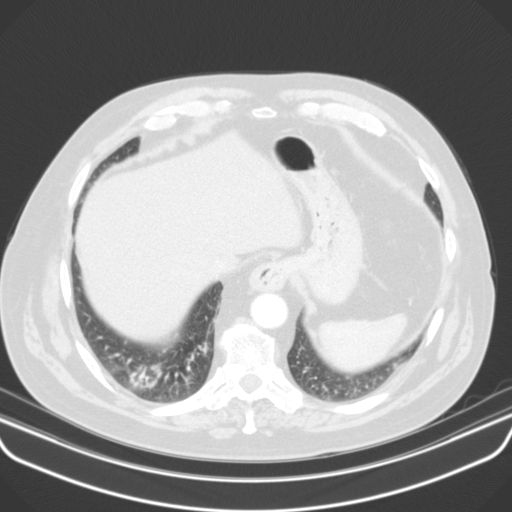
Axial chest CT slice 38 of 107 (counted from the lowest slice); tube voltage 130 kVp, convolution kernel B31s; slices 3.00 mm thick, image width 380 mm.
Pulmonary nodule at left=153, top=364, right=162, bottom=376 (box = that reader's outline on this slice), outlined by one of the four readers; longest diameter on this slice 9.4 mm. That reader's ratings, for the whole nodule: texture 4/5; margin 2/5; sphericity 4/5; calcification absent; internal structure soft tissue; subtlety 4/5; malignancy likelihood 3/5. Scale key (1–5): texture non-solid→solid, margin indistinct→circumscribed, sphericity linear→round, subtlety extremely subtle→obvious, malignancy likelihood highly unlikely→highly suspicious of cancer. Box edges are in pixels from the top-left corner of the image.